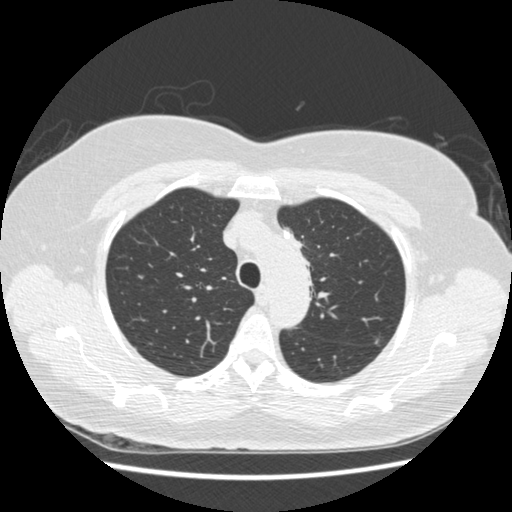
One axial slice (336 of 445, counting up from the lowest) of a chest CT acquired at 120 kVp with the STANDARD kernel; the image is 330 mm wide and the slice is 1.25 mm thick.
Pulmonary nodule at left=373, top=337, right=382, bottom=347 (box = the union of the readers' outlines on this slice), outlined by all four readers; longest diameter on this slice 4.1–6.7 mm across the four outlines. The readers' ratings, as ranges where they differ, for the whole nodule: texture from 1/5 (non-solid) to 4/5 across the four readers; margin from 2/5 to 5/5 (circumscribed) across the four readers; sphericity from 3/5 (ovoid) to 5/5 (round) across the four readers; calcification absent, all four readers agreeing; internal structure soft tissue, all four readers agreeing; subtlety 3–5/5 (the readers disagree); malignancy likelihood rated between 2 and 5 out of 5 by the four readers. Scale key (1–5): texture non-solid→solid, margin indistinct→circumscribed, sphericity linear→round, subtlety extremely subtle→obvious, malignancy likelihood highly unlikely→highly suspicious of cancer. Box edges are in pixels from the top-left corner of the image.